Chest CT, axial plane, 120 kVp, kernel B30f. Slice 421/633 from the bottom of the scan; thickness 0.60 mm; image width 277 mm.
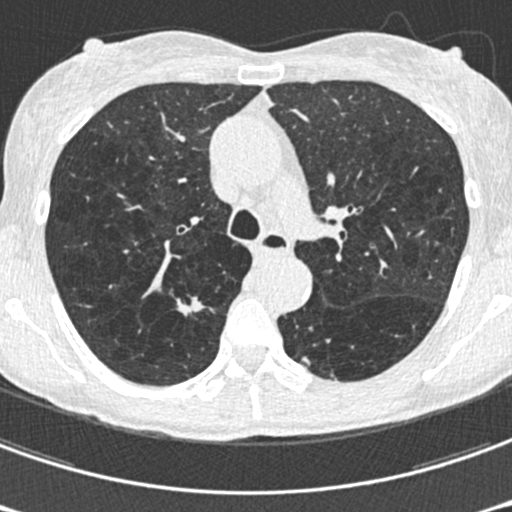
Two pulmonary nodules on this slice, listed from the image's left to its right. (1) Pulmonary nodule outlined by all four readers; box left=175, top=296, right=206, bottom=317 (the union of the readers' outlines on this slice); longest diameter on this slice 16.3 mm on average over the four outlines (14.9–16.9 mm). The readers' prevailing ratings and who disagreed, for the whole nodule: texture 5/5 (solid), all four readers agreeing; margin 2/5 by two of four readers; the rest gave 1/5 (indistinct) (one), 3/5 (one); sphericity 3/5 (ovoid) by two of four readers; the rest gave 2/5 (one), 4/5 (one); calcification absent from all four readers; internal structure soft tissue from all four readers; subtlety 5/5 by three of four readers; the rest gave 4/5 (one); most readers (three of four) put malignancy likelihood at 5/5, others 4/5 (one). (2) Pulmonary nodule at left=301, top=356, right=310, bottom=366 (box = that reader's outline on this slice), outlined by one of the four readers; longest diameter on this slice 6.6 mm. That reader's ratings, for the whole nodule: texture 5/5 (solid); margin 1/5 (indistinct); sphericity 2/5; calcification absent; internal structure soft tissue; subtlety 4/5; malignancy likelihood 3/5. Scale key (1–5): texture non-solid→solid, margin indistinct→circumscribed, sphericity linear→round, subtlety extremely subtle→obvious, malignancy likelihood highly unlikely→highly suspicious of cancer. Box edges are in pixels from the top-left corner of the image.